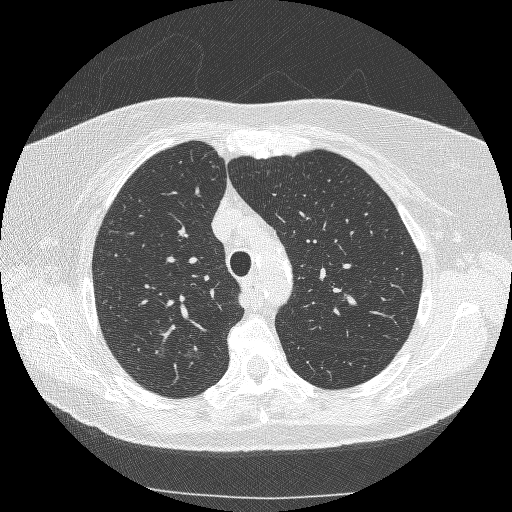
One axial slice (203 of 253, counting up from the lowest) of a chest CT acquired at 120 kVp with the BONE kernel; the image is 320 mm wide and the slice is 1.25 mm thick.
Pulmonary nodule, outlined by one of the four readers. Box on this slice left=187, top=350, right=198, bottom=359, that reader's outline on this slice; longest diameter on this slice 7.8 mm. That reader's ratings, for the whole nodule: texture 1/5 (non-solid); margin 1/5 (indistinct); sphericity 4/5; calcification absent; internal structure soft tissue; subtlety 3/5; malignancy likelihood 3/5. Scale key (1–5): texture non-solid→solid, margin indistinct→circumscribed, sphericity linear→round, subtlety extremely subtle→obvious, malignancy likelihood highly unlikely→highly suspicious of cancer. Box edges are in pixels from the top-left corner of the image.